Axial slice 241 of 545 of a chest CT (slice 1 is the lowest), reconstructed with the STANDARD kernel at 120 kVp; 1.25 mm slice thickness and 360 mm image width.
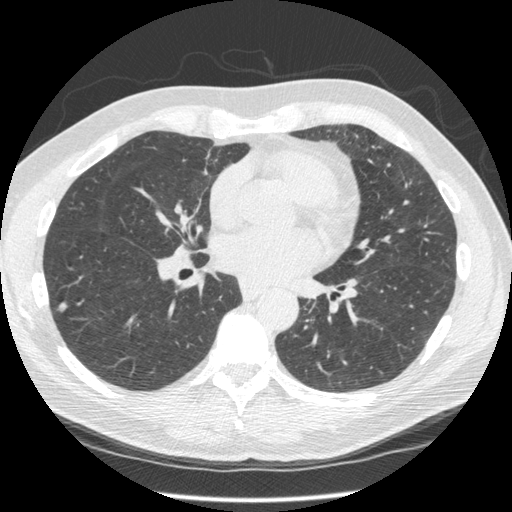
Pulmonary nodule at left=56, top=301, right=68, bottom=313 (box = the union of the readers' outlines on this slice), outlined by all four readers; longest diameter on this slice 8.2–10.1 mm across the four outlines. The readers' ratings, as ranges where they differ, for the whole nodule: texture 5/5 (solid) from all four readers; margin from 3/5 to 5/5 (circumscribed) across the four readers; sphericity from 2/5 to 5/5 (round) across the four readers; calcification absent, all four readers agreeing; internal structure soft tissue from all four readers; subtlety 3–5/5 (the readers disagree); malignancy likelihood rated between 2 and 5 out of 5 by the four readers. Scale key (1–5): texture non-solid→solid, margin indistinct→circumscribed, sphericity linear→round, subtlety extremely subtle→obvious, malignancy likelihood highly unlikely→highly suspicious of cancer. Box edges are in pixels from the top-left corner of the image.